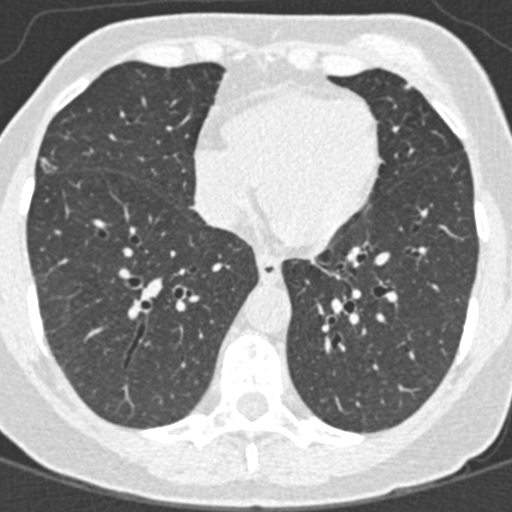
One axial slice (132 of 376, counting up from the lowest) of a chest CT acquired at 120 kVp with the B30f kernel; the image is 236 mm wide and the slice is 0.75 mm thick.
Pulmonary nodule at left=404, top=84, right=411, bottom=90 (box = that reader's outline on this slice), outlined by one of the four readers; longest diameter on this slice 3.4 mm. That reader's ratings, for the whole nodule: texture 5/5 (solid); margin 5/5 (circumscribed); sphericity 5/5 (round); calcification absent; internal structure soft tissue; subtlety 5/5; malignancy likelihood 3/5. Scale key (1–5): texture non-solid→solid, margin indistinct→circumscribed, sphericity linear→round, subtlety extremely subtle→obvious, malignancy likelihood highly unlikely→highly suspicious of cancer. Box edges are in pixels from the top-left corner of the image.